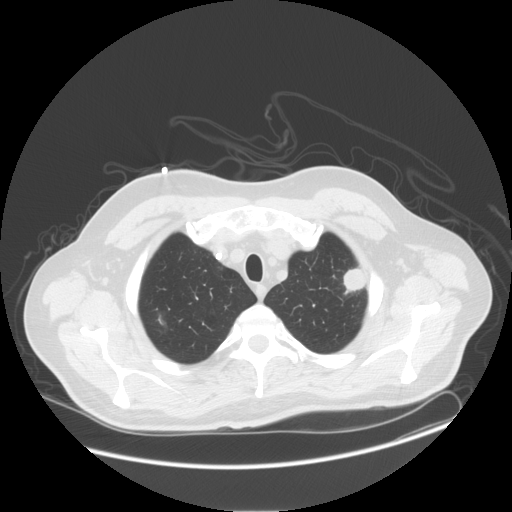
Slice 123/143 of a chest CT, counting up from the lowest; image width 440 mm, slice thickness 2.50 mm. Pulmonary nodule, outlined by all four readers. Box on this slice left=342, top=266, right=367, bottom=295, the union of the readers' outlines on this slice; median longest diameter on this slice 24.6 mm (readers' outlines 20.8–28.5 mm). Median ratings and the readers' spread, for the whole nodule: median texture 5/5 (solid) (readers ranged 4/5 to 5/5 (solid)); median margin 4.5/5 (readers ranged 4/5 to 5/5 (circumscribed)); sphericity 5/5 (round) at the median of four readers, spread 3/5 (ovoid) to 5/5 (round); calcification absent from all four readers; internal structure soft tissue, all four readers agreeing; median subtlety 5/5 (readers ranged 3–5); median malignancy likelihood 5/5 (readers ranged 2–5). Scale key (1–5): texture non-solid→solid, margin indistinct→circumscribed, sphericity linear→round, subtlety extremely subtle→obvious, malignancy likelihood highly unlikely→highly suspicious of cancer. Box edges are in pixels from the top-left corner of the image.
Tube voltage 120 kVp; convolution kernel STANDARD.